Axial slice 43 of 120 of a chest CT (slice 1 is the lowest), reconstructed with the BONE kernel at 140 kVp; 2.50 mm slice thickness and 295 mm image width.
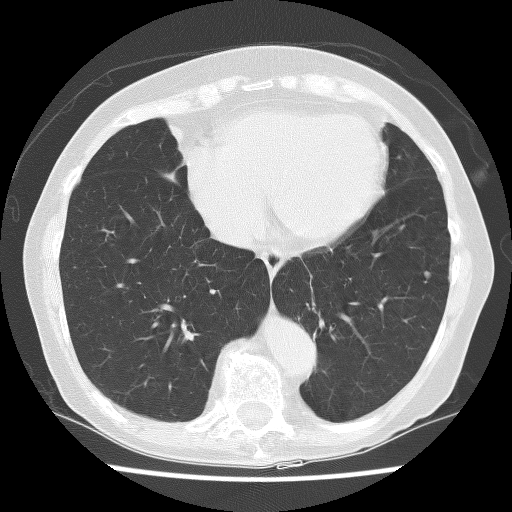
Pulmonary nodule, outlined by all four readers. Box on this slice left=423, top=271, right=432, bottom=279, the union of the readers' outlines on this slice; median longest diameter on this slice 5.2 mm (readers' outlines 3.9–5.7 mm). Ratings, median across the readers with their spread, for the whole nodule: texture 5/5 (solid) at the median of four readers, spread 3/5 (part-solid) to 5/5 (solid); margin 4/5 at the median of four readers, spread 3/5 to 5/5 (circumscribed); sphericity 4/5 at the median of four readers, spread 3/5 (ovoid) to 5/5 (round); calcification absent from all four readers; internal structure: soft tissue (three), fluid (one); median subtlety 3.5/5 (readers ranged 3–4); median malignancy likelihood 2.5/5 (readers ranged 1–3). Scale key (1–5): texture non-solid→solid, margin indistinct→circumscribed, sphericity linear→round, subtlety extremely subtle→obvious, malignancy likelihood highly unlikely→highly suspicious of cancer. Box edges are in pixels from the top-left corner of the image.